One axial slice (47 of 149, counting up from the lowest) of a chest CT acquired at 120 kVp with the STANDARD kernel; the image is 420 mm wide and the slice is 2.50 mm thick.
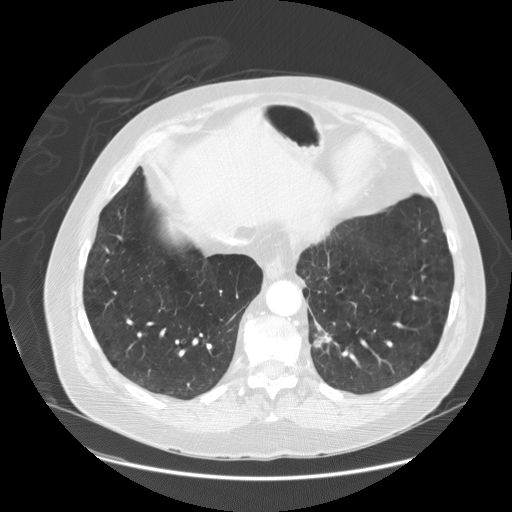
Pulmonary nodule at left=313, top=318, right=333, bottom=348 (box = the union of the readers' outlines on this slice), outlined by all four readers; longest diameter on this slice 16.9–25.1 mm across the four outlines. Ratings across the readers, for the whole nodule: texture from 4/5 to 5/5 (solid) across the four readers; margin from 3/5 to 5/5 (circumscribed) across the four readers; sphericity from 3/5 (ovoid) to 5/5 (round) across the four readers; calcification absent from all four readers; internal structure soft tissue, all four readers agreeing; subtlety from 4/5 to 5/5 across the four readers; malignancy likelihood rated between 3 and 5 out of 5 by the four readers. Scale key (1–5): texture non-solid→solid, margin indistinct→circumscribed, sphericity linear→round, subtlety extremely subtle→obvious, malignancy likelihood highly unlikely→highly suspicious of cancer. Box edges are in pixels from the top-left corner of the image.